Axial slice 68 of 109 of a chest CT (slice 1 is the lowest), reconstructed with the FC01 kernel at 135 kVp; 3.00 mm slice thickness and 344 mm image width.
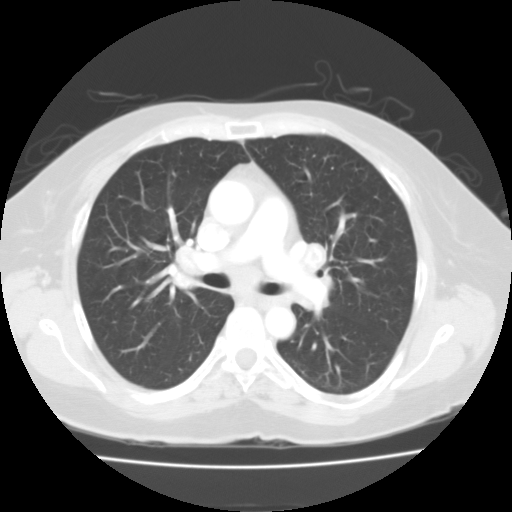
This slice carries no reader outline of a nodule 3 mm or larger.